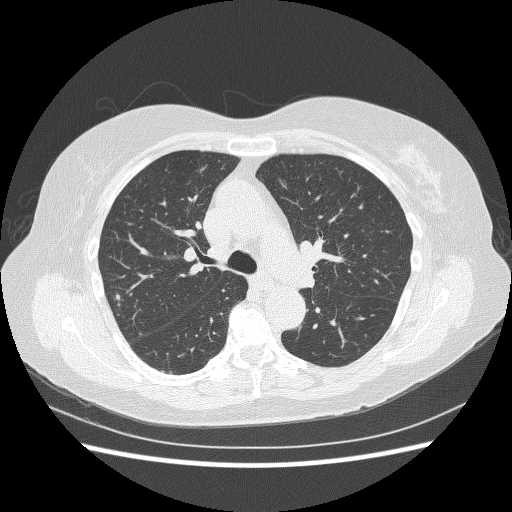
One axial slice (164 of 240, counting up from the lowest) of a chest CT acquired at 120 kVp with the BONE kernel; the image is 360 mm wide and the slice is 1.25 mm thick.
Pulmonary nodule, outlined by one of the four readers. Box on this slice left=115, top=295, right=120, bottom=300, that reader's outline on this slice; longest diameter on this slice 5.0 mm. Ratings by that reader, for the whole nodule: texture 5/5 (solid); margin 5/5 (circumscribed); sphericity 4/5; calcification absent; internal structure soft tissue; subtlety 4/5; malignancy likelihood 2/5. Scale key (1–5): texture non-solid→solid, margin indistinct→circumscribed, sphericity linear→round, subtlety extremely subtle→obvious, malignancy likelihood highly unlikely→highly suspicious of cancer. Box edges are in pixels from the top-left corner of the image.